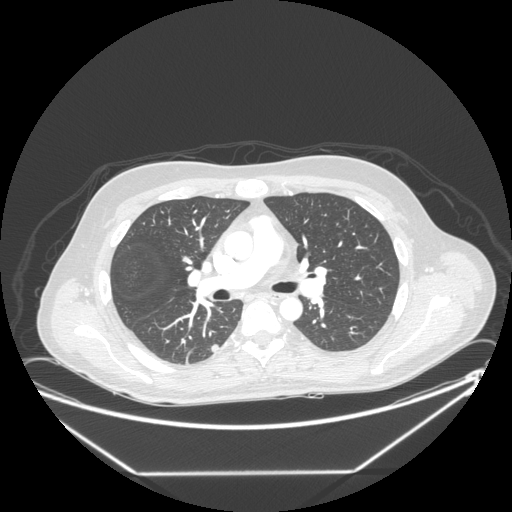
One axial slice (145 of 246, counting up from the lowest) of a chest CT acquired at 120 kVp with the STANDARD kernel; the image is 440 mm wide and the slice is 1.25 mm thick.
Pulmonary nodule at left=210, top=344, right=219, bottom=353 (box = the union of the readers' outlines on this slice), outlined by three of the four readers; the three outlines give a longest diameter on this slice between 7.9 and 8.2 mm. The readers' ratings, as ranges where they differ, for the whole nodule: texture 5/5 (solid) from all three readers; margin from 4/5 to 5/5 (circumscribed) across the three readers; sphericity from 4/5 to 5/5 (round) across the three readers; calcification absent, all three readers agreeing; internal structure soft tissue from all three readers; subtlety 4/5 from all three readers; malignancy likelihood from 3/5 to 4/5 across the three readers. Scale key (1–5): texture non-solid→solid, margin indistinct→circumscribed, sphericity linear→round, subtlety extremely subtle→obvious, malignancy likelihood highly unlikely→highly suspicious of cancer. Box edges are in pixels from the top-left corner of the image.